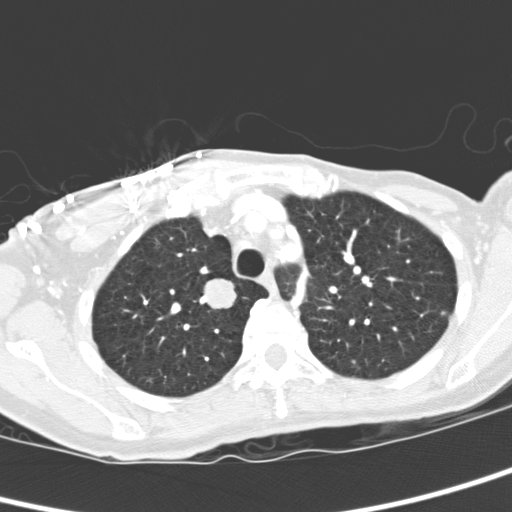
This is axial slice 253 of 321 (slice 1 is the lowest) of a chest CT; the image is 285 mm wide and the slice is 2.00 mm thick. Pulmonary nodule at left=202, top=278, right=237, bottom=310 (box = the union of the readers' outlines on this slice), outlined by all four readers; longest diameter on this slice 18.5–20.3 mm across the four outlines. The readers' ratings, as ranges where they differ, for the whole nodule: texture 5/5 (solid), all four readers agreeing; margin from 4/5 to 5/5 (circumscribed) across the four readers; sphericity from 4/5 to 5/5 (round) across the four readers; calcification absent from all four readers; internal structure soft tissue, all four readers agreeing; subtlety 5/5, all four readers agreeing; malignancy likelihood rated between 3 and 5 out of 5 by the four readers. Scale key (1–5): texture non-solid→solid, margin indistinct→circumscribed, sphericity linear→round, subtlety extremely subtle→obvious, malignancy likelihood highly unlikely→highly suspicious of cancer. Box edges are in pixels from the top-left corner of the image.
Acquired at 120 kVp and reconstructed with the D kernel.